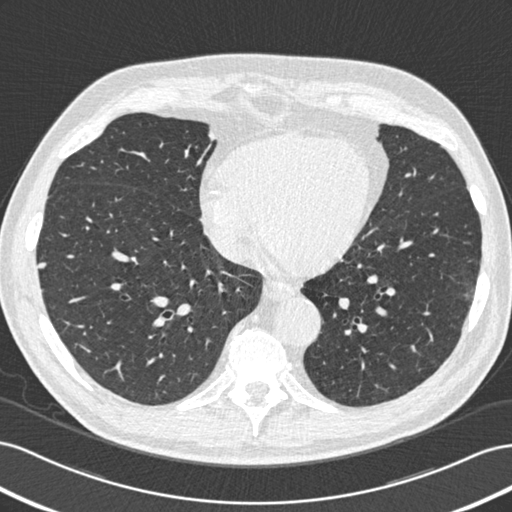
Axial chest CT slice 201 of 506 (counted from the lowest slice); 0.75 mm thick, image width 358 mm. Pulmonary nodule outlined by all four readers; box left=38, top=262, right=47, bottom=269 (the union of the readers' outlines on this slice); longest diameter on this slice 6.0–7.6 mm across the four outlines. The readers' ratings, as ranges where they differ, for the whole nodule: texture 5/5 (solid) from all four readers; margin from 3/5 to 5/5 (circumscribed) across the four readers; sphericity from 3/5 (ovoid) to 5/5 (round) across the four readers; calcification absent from all four readers; internal structure soft tissue, all four readers agreeing; subtlety from 3/5 to 5/5 across the four readers; malignancy likelihood rated between 1 and 4 out of 5 by the four readers. Scale key (1–5): texture non-solid→solid, margin indistinct→circumscribed, sphericity linear→round, subtlety extremely subtle→obvious, malignancy likelihood highly unlikely→highly suspicious of cancer. Box edges are in pixels from the top-left corner of the image.
Scan settings: 120 kVp, B30f reconstruction kernel.